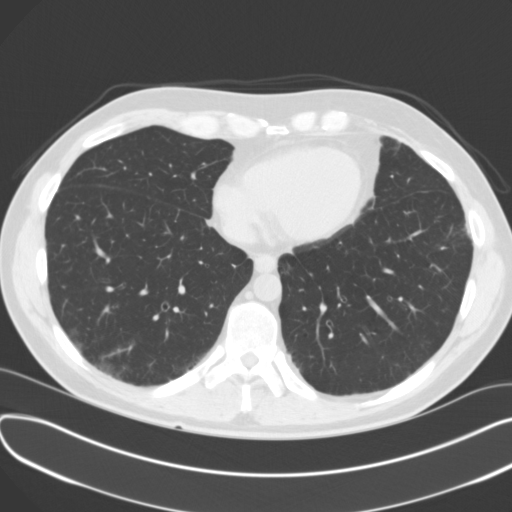
Chest CT, axial plane, 120 kVp, kernel B31f. Slice 52/131 from the bottom of the scan; thickness 3.00 mm; image width 369 mm.
This slice carries no reader outline of a nodule 3 mm or larger.